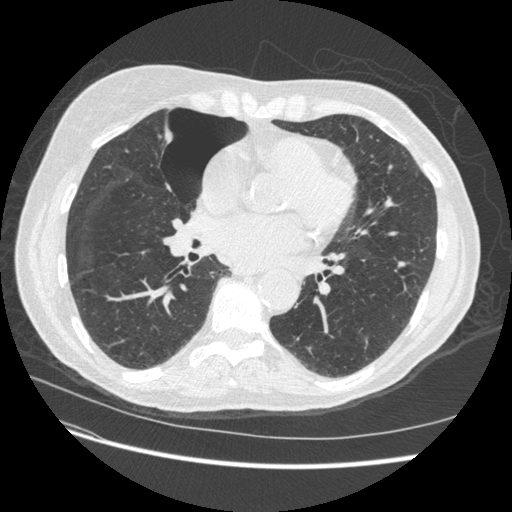
Axial slice 226 of 509 of a chest CT (slice 1 is the lowest), reconstructed with the STANDARD kernel at 120 kVp; 1.25 mm slice thickness and 360 mm image width.
Pulmonary nodule at left=397, top=261, right=409, bottom=268 (box = the union of the readers' outlines on this slice), outlined by three of the four readers; median longest diameter on this slice 7.9 mm (readers' outlines 5.1–8.8 mm). Ratings, median across the readers with their spread, for the whole nodule: texture 5/5 (solid) at the median of three readers, spread 4/5 to 5/5 (solid); median margin 4/5 (readers ranged 3/5 to 5/5 (circumscribed)); median sphericity 3/5 (ovoid) (readers ranged 2/5 to 4/5); calcification absent from all three readers; internal structure soft tissue from all three readers; subtlety 4/5, all three readers agreeing; median malignancy likelihood 3/5 (readers ranged 2–4). Scale key (1–5): texture non-solid→solid, margin indistinct→circumscribed, sphericity linear→round, subtlety extremely subtle→obvious, malignancy likelihood highly unlikely→highly suspicious of cancer. Box edges are in pixels from the top-left corner of the image.